Chest CT, axial plane, 120 kVp, kernel STANDARD. Slice 399/461 from the bottom of the scan; thickness 1.25 mm; image width 300 mm.
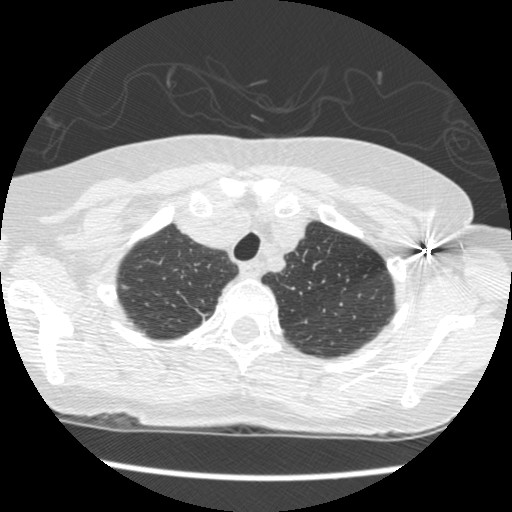
Pulmonary nodule at left=121, top=285, right=129, bottom=289 (box = that reader's outline on this slice), outlined by one of the four readers; longest diameter on this slice 5.2 mm. Ratings by that reader, for the whole nodule: texture 5/5 (solid); margin 5/5 (circumscribed); sphericity 4/5; calcification absent; internal structure soft tissue; subtlety 5/5; malignancy likelihood 4/5. Scale key (1–5): texture non-solid→solid, margin indistinct→circumscribed, sphericity linear→round, subtlety extremely subtle→obvious, malignancy likelihood highly unlikely→highly suspicious of cancer. Box edges are in pixels from the top-left corner of the image.